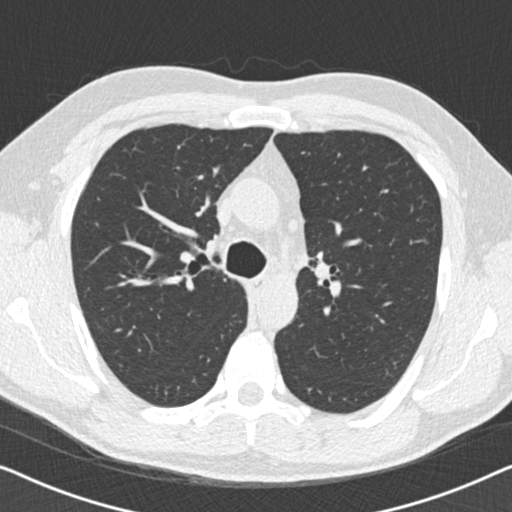
Axial slice 140 of 204 of a chest CT (slice 1 is the lowest), reconstructed with the B30f kernel at 120 kVp; 2.00 mm slice thickness and 330 mm image width.
This slice carries no reader outline of a nodule 3 mm or larger.